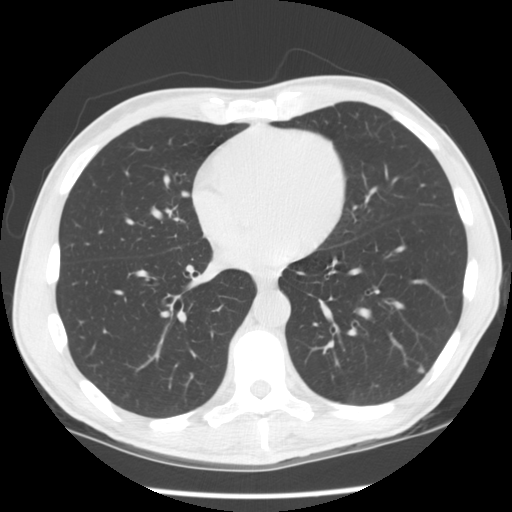
Chest CT, axial plane, 120 kVp, kernel STANDARD. Slice 62/163 from the bottom of the scan; thickness 2.50 mm; image width 340 mm.
Pulmonary nodule outlined by two of the four readers; box left=418, top=367, right=424, bottom=373 (the union of the readers' outlines on this slice); longest diameter on this slice 4.3 mm on average over the two outlines (3.9–4.8 mm). The readers' prevailing ratings and who disagreed, for the whole nodule: texture 5/5 (solid) from both readers; margin split among the readers: 4/5 (one), 5/5 (circumscribed) (one); sphericity split among the readers: 4/5 (one), 5/5 (round) (one); calcification absent from both readers; internal structure soft tissue, both readers agreeing; subtlety 3/5 from both readers; malignancy likelihood 2/5, both readers agreeing. Scale key (1–5): texture non-solid→solid, margin indistinct→circumscribed, sphericity linear→round, subtlety extremely subtle→obvious, malignancy likelihood highly unlikely→highly suspicious of cancer. Box edges are in pixels from the top-left corner of the image.